One axial slice (45 of 241, counting up from the lowest) of a chest CT acquired at 120 kVp with the STANDARD kernel; the image is 350 mm wide and the slice is 1.25 mm thick.
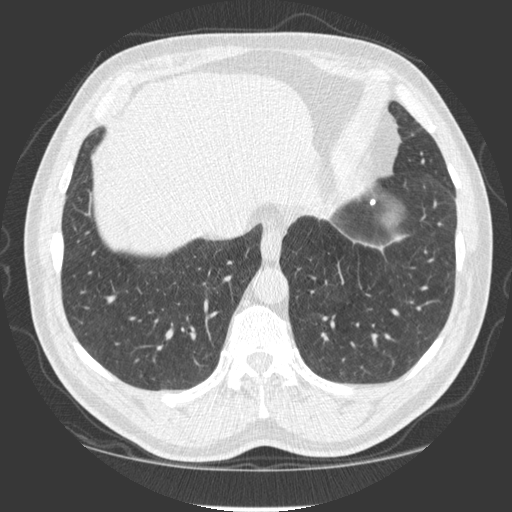
Pulmonary nodule outlined by one of the four readers; box left=370, top=199, right=376, bottom=205 (that reader's outline on this slice); longest diameter on this slice 5.3 mm. Ratings by that reader, for the whole nodule: texture 5/5 (solid); margin 5/5 (circumscribed); sphericity 3/5 (ovoid); calcification solid calcification; internal structure soft tissue; subtlety 5/5; malignancy likelihood 1/5. Scale key (1–5): texture non-solid→solid, margin indistinct→circumscribed, sphericity linear→round, subtlety extremely subtle→obvious, malignancy likelihood highly unlikely→highly suspicious of cancer. Box edges are in pixels from the top-left corner of the image.